Chest CT, axial plane, 120 kVp, kernel B31f. Slice 503/764 from the bottom of the scan; thickness 1.00 mm; image width 331 mm.
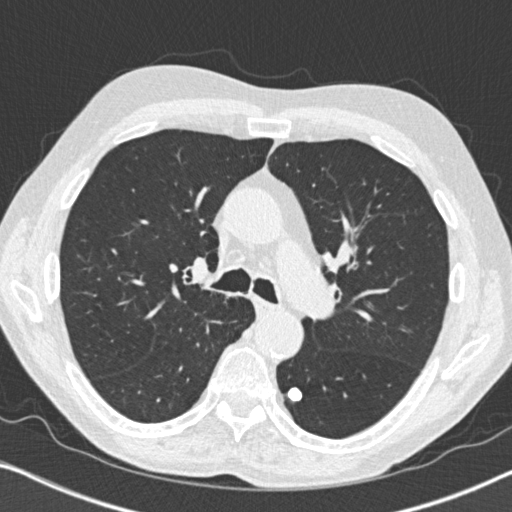
Pulmonary nodule outlined by all four readers; box left=286, top=386, right=304, bottom=403 (the union of the readers' outlines on this slice); longest diameter on this slice 10.9 mm on average over the four outlines (10.2–12.4 mm). Ratings, by the readers' most common answer with dissent counted, for the whole nodule: texture 5/5 (solid) from all four readers; margin 5/5 (circumscribed), all four readers agreeing; most readers (three of four) put sphericity at 5/5 (round), others 4/5 (one); calcification solid calcification, all four readers agreeing; internal structure soft tissue from all four readers; subtlety 5/5, all four readers agreeing; malignancy likelihood 1/5 from all four readers. Scale key (1–5): texture non-solid→solid, margin indistinct→circumscribed, sphericity linear→round, subtlety extremely subtle→obvious, malignancy likelihood highly unlikely→highly suspicious of cancer. Box edges are in pixels from the top-left corner of the image.